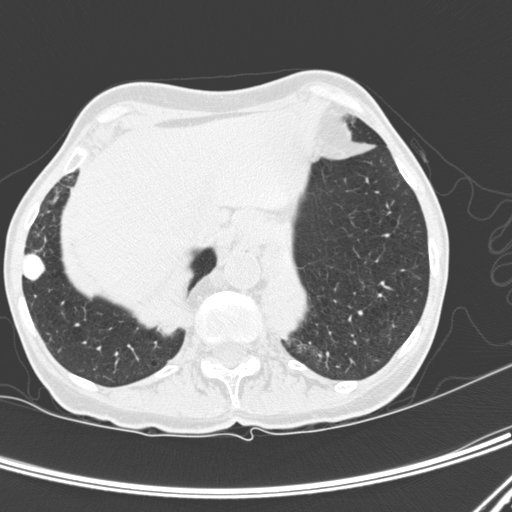
Axial slice 55 of 300 of a chest CT (slice 1 is the lowest), reconstructed with the D kernel at 120 kVp; 1.00 mm slice thickness and 311 mm image width.
Pulmonary nodule outlined by all four readers; box left=21, top=252, right=45, bottom=282 (the union of the readers' outlines on this slice); median longest diameter on this slice 17.1 mm (readers' outlines 16.0–18.4 mm). Ratings, median across the readers with their spread, for the whole nodule: texture 5/5 (solid) from all four readers; margin 5/5 (circumscribed), all four readers agreeing; median sphericity 4/5 (readers ranged 4/5 to 5/5 (round)); calcification: solid calcification (three), absent (one); internal structure soft tissue from all four readers; subtlety 5/5 from all four readers; median malignancy likelihood 1/5 (readers ranged 1–4). Scale key (1–5): texture non-solid→solid, margin indistinct→circumscribed, sphericity linear→round, subtlety extremely subtle→obvious, malignancy likelihood highly unlikely→highly suspicious of cancer. Box edges are in pixels from the top-left corner of the image.